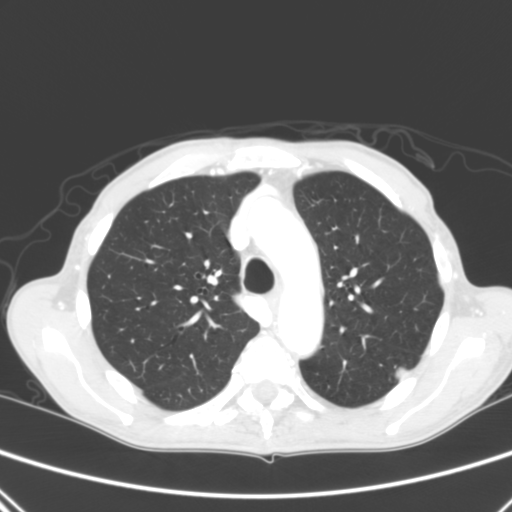
Axial chest CT slice 208 of 290 (counted from the lowest slice); tube voltage 120 kVp, convolution kernel B; slices 2.00 mm thick, image width 327 mm.
Pulmonary nodule outlined by all four readers; box left=394, top=366, right=411, bottom=382 (the union of the readers' outlines on this slice); longest diameter on this slice 9.0 mm on average over the four outlines (4.5–10.8 mm). Ratings, by the readers' most common answer with dissent counted, for the whole nodule: texture 5/5 (solid) by three of four readers; the rest gave 4/5 (one); margin split among the readers: 4/5 (two), 5/5 (circumscribed) (two); most readers (three of four) put sphericity at 5/5 (round), others 3/5 (ovoid) (one); calcification absent by three of four readers, laminated calcification (one); internal structure soft tissue from all four readers; subtlety 5/5 by three of four readers; the rest gave 4/5 (one); malignancy likelihood split among the readers: 2/5 (one), 3/5 (one), 4/5 (one), 5/5 (one). Scale key (1–5): texture non-solid→solid, margin indistinct→circumscribed, sphericity linear→round, subtlety extremely subtle→obvious, malignancy likelihood highly unlikely→highly suspicious of cancer. Box edges are in pixels from the top-left corner of the image.